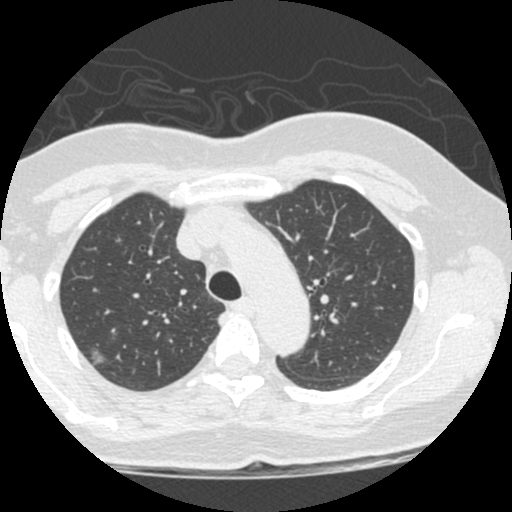
One axial slice (389 of 490, counting up from the lowest) of a chest CT acquired at 120 kVp with the STANDARD kernel; the image is 280 mm wide and the slice is 1.25 mm thick.
Pulmonary nodule at left=88, top=346, right=111, bottom=367 (box = the union of the readers' outlines on this slice), outlined by three of the four readers; longest diameter on this slice 9.9–13.7 mm across the three outlines. Ratings across the readers, for the whole nodule: texture from 1/5 (non-solid) to 5/5 (solid) across the three readers; margin from 2/5 to 4/5 across the three readers; sphericity from 3/5 (ovoid) to 5/5 (round) across the three readers; calcification absent, all three readers agreeing; internal structure soft tissue from all three readers; subtlety from 1/5 to 5/5 across the three readers; malignancy likelihood rated between 2 and 5 out of 5 by the three readers. Scale key (1–5): texture non-solid→solid, margin indistinct→circumscribed, sphericity linear→round, subtlety extremely subtle→obvious, malignancy likelihood highly unlikely→highly suspicious of cancer. Box edges are in pixels from the top-left corner of the image.